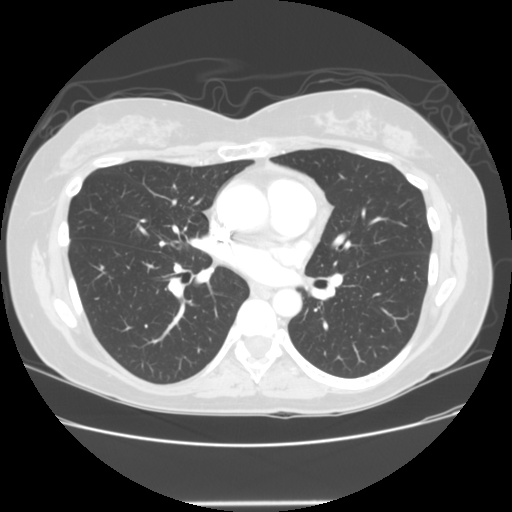
Slice 75/140 of a chest CT, counting up from the lowest; image width 360 mm, slice thickness 2.50 mm. This slice carries no reader outline of a nodule 3 mm or larger.
Acquired at 120 kVp and reconstructed with the STANDARD kernel.